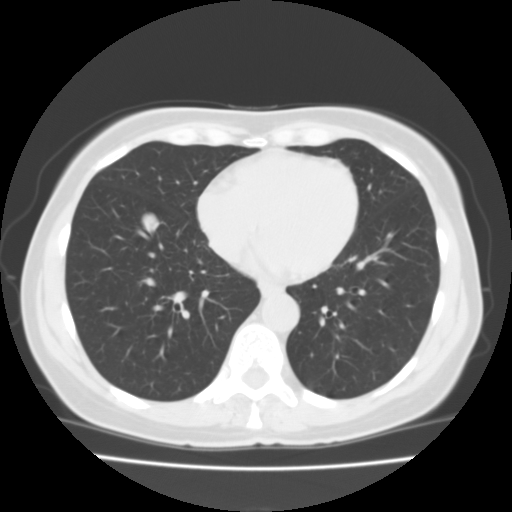
Chest CT, axial plane, 135 kVp, kernel FC01. Slice 37/105 from the bottom of the scan; thickness 3.00 mm; image width 330 mm.
Pulmonary nodule, outlined by all four readers. Box on this slice left=139, top=212, right=161, bottom=236, the union of the readers' outlines on this slice; longest diameter on this slice 13.9–16.7 mm across the four outlines. The readers' ratings, as ranges where they differ, for the whole nodule: texture 5/5 (solid), all four readers agreeing; margin from 3/5 to 5/5 (circumscribed) across the four readers; sphericity from 4/5 to 5/5 (round) across the four readers; calcification absent, all four readers agreeing; internal structure soft tissue, all four readers agreeing; subtlety from 3/5 to 5/5 across the four readers; malignancy likelihood rated between 2 and 5 out of 5 by the four readers. Scale key (1–5): texture non-solid→solid, margin indistinct→circumscribed, sphericity linear→round, subtlety extremely subtle→obvious, malignancy likelihood highly unlikely→highly suspicious of cancer. Box edges are in pixels from the top-left corner of the image.